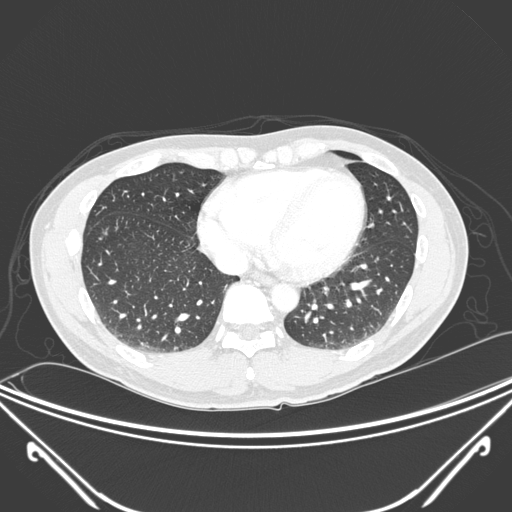
Chest CT, axial plane, 120 kVp, kernel D. Slice 92/325 from the bottom of the scan; thickness 1.00 mm; image width 400 mm.
Pulmonary nodule at left=102, top=231, right=107, bottom=235 (box = the one reader's outline on this slice), outlined by two of the four readers, one of them on this slice; longest diameter on this slice 5.0 mm. The readers' prevailing ratings and who disagreed, for the whole nodule: texture 5/5 (solid), both readers agreeing; margin split among the readers: 4/5 (one), 5/5 (circumscribed) (one); sphericity 4/5, both readers agreeing; calcification absent from both readers; internal structure soft tissue, both readers agreeing; subtlety 5/5, both readers agreeing; malignancy likelihood split among the readers: 3/5 (one), 4/5 (one). Scale key (1–5): texture non-solid→solid, margin indistinct→circumscribed, sphericity linear→round, subtlety extremely subtle→obvious, malignancy likelihood highly unlikely→highly suspicious of cancer. Box edges are in pixels from the top-left corner of the image.